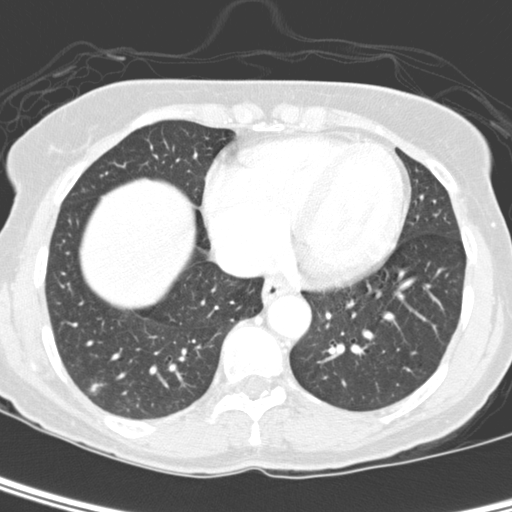
Axial slice 177 of 350 of a chest CT (slice 1 is the lowest), reconstructed with the D kernel at 120 kVp; 2.00 mm slice thickness and 278 mm image width.
Pulmonary nodule outlined by two of the four readers; box left=88, top=382, right=103, bottom=395 (the union of the readers' outlines on this slice); median longest diameter on this slice 8.8 mm (readers' outlines 8.8–8.9 mm). Median ratings and the readers' spread, for the whole nodule: median texture 2/5 (readers ranged 1/5 (non-solid) to 3/5 (part-solid)); margin 1.5/5 at the median of two readers, spread 1/5 (indistinct) to 2/5; sphericity 3/5 (ovoid) from both readers; calcification absent, both readers agreeing; internal structure soft tissue, both readers agreeing; subtlety 2/5 from both readers; malignancy likelihood 3/5, both readers agreeing. Scale key (1–5): texture non-solid→solid, margin indistinct→circumscribed, sphericity linear→round, subtlety extremely subtle→obvious, malignancy likelihood highly unlikely→highly suspicious of cancer. Box edges are in pixels from the top-left corner of the image.